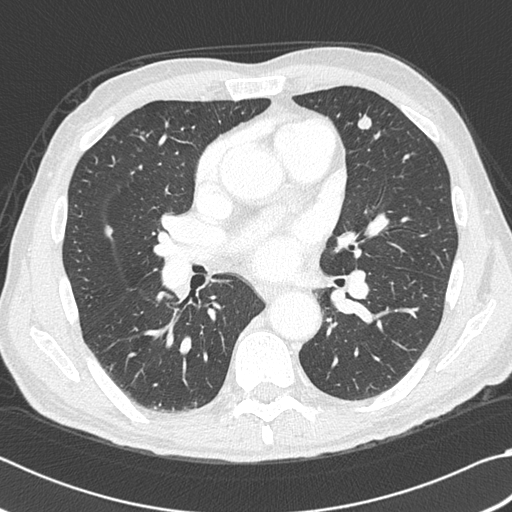
One axial slice (215 of 383, counting up from the lowest) of a chest CT acquired at 120 kVp with the B45f kernel; the image is 340 mm wide and the slice is 1.00 mm thick.
Two pulmonary nodules are outlined on this slice; from the image's left to its right: (1) Pulmonary nodule, outlined by all four readers. Box on this slice left=103, top=225, right=113, bottom=239, the union of the readers' outlines on this slice; longest diameter on this slice 8.0–10.4 mm across the four outlines. The readers' ratings, as ranges where they differ, for the whole nodule: texture 5/5 (solid) from all four readers; margin from 4/5 to 5/5 (circumscribed) across the four readers; sphericity from 3/5 (ovoid) to 5/5 (round) across the four readers; calcification: absent (three), solid calcification (one); internal structure soft tissue, all four readers agreeing; subtlety 4–5/5 (the readers disagree); malignancy likelihood 1–5/5 (the readers disagree). (2) Pulmonary nodule outlined by all four readers; box left=357, top=114, right=373, bottom=130 (the union of the readers' outlines on this slice); median longest diameter on this slice 10.5 mm (readers' outlines 9.2–11.3 mm). Ratings, median across the readers with their spread, for the whole nodule: texture 5/5 (solid), all four readers agreeing; margin 5/5 (circumscribed) at the median of four readers, spread 4/5 to 5/5 (circumscribed); sphericity 4.5/5 at the median of four readers, spread 3/5 (ovoid) to 5/5 (round); calcification absent from all four readers; internal structure soft tissue from all four readers; subtlety 5/5 at the median of four readers, spread 4–5; median malignancy likelihood 2.5/5 (readers ranged 2–5). Scale key (1–5): texture non-solid→solid, margin indistinct→circumscribed, sphericity linear→round, subtlety extremely subtle→obvious, malignancy likelihood highly unlikely→highly suspicious of cancer. Box edges are in pixels from the top-left corner of the image.